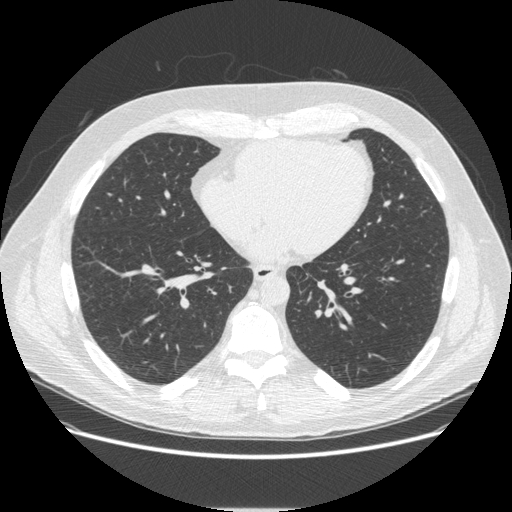
One axial slice (194 of 497, counting up from the lowest) of a chest CT acquired at 120 kVp with the STANDARD kernel; the image is 390 mm wide and the slice is 1.25 mm thick.
No nodule of 3 mm or larger was outlined by any of the four readers on this slice.